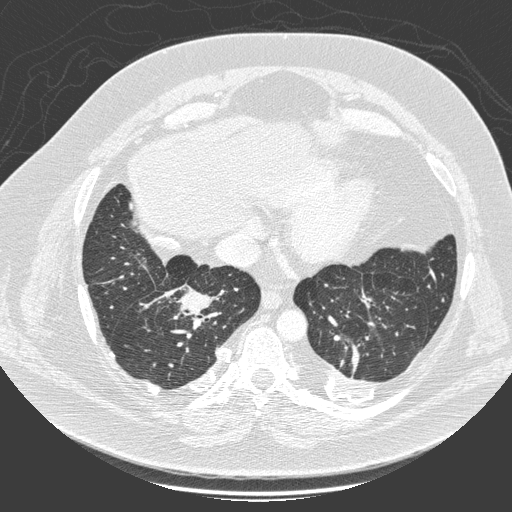
One axial slice (74 of 280, counting up from the lowest) of a chest CT acquired at 140 kVp with the D kernel; the image is 410 mm wide and the slice is 1.00 mm thick.
Pulmonary nodule at left=180, top=285, right=213, bottom=315 (box = that reader's outline on this slice), outlined by one of the four readers; longest diameter on this slice 27.4 mm. Ratings by that reader, for the whole nodule: texture 5/5 (solid); margin 4/5; sphericity 5/5 (round); calcification non-central calcification; internal structure soft tissue; subtlety 5/5; malignancy likelihood 5/5. Scale key (1–5): texture non-solid→solid, margin indistinct→circumscribed, sphericity linear→round, subtlety extremely subtle→obvious, malignancy likelihood highly unlikely→highly suspicious of cancer. Box edges are in pixels from the top-left corner of the image.